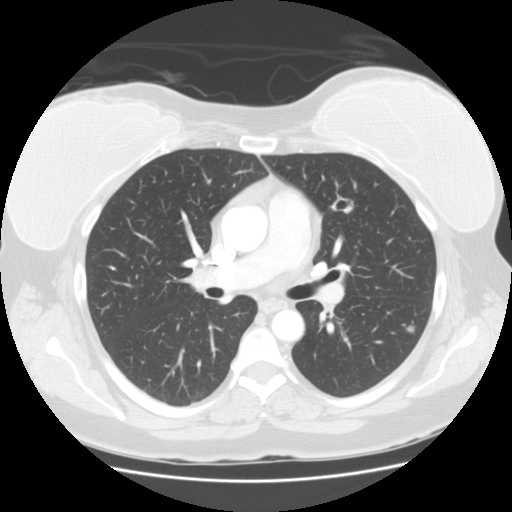
Axial slice 91 of 139 of a chest CT (slice 1 is the lowest), reconstructed with the STANDARD kernel at 120 kVp; 2.50 mm slice thickness and 360 mm image width.
Two pulmonary nodules on this slice, listed from the image's left to its right. (1) Pulmonary nodule at left=337, top=198, right=354, bottom=214 (box = that reader's outline on this slice), outlined once (the source holds five more outlines, not used); longest diameter on this slice 13.3 mm. That reader's ratings, for the whole nodule: texture 5/5 (solid); margin 5/5 (circumscribed); sphericity 3/5 (ovoid); calcification absent; internal structure soft tissue; subtlety 3/5; malignancy likelihood 2/5. (2) Pulmonary nodule outlined by all four readers; box left=405, top=325, right=415, bottom=334 (the union of the readers' outlines on this slice); the four outlines give a longest diameter on this slice between 6.9 and 7.9 mm. The readers' ratings, as ranges where they differ, for the whole nodule: texture from 1/5 (non-solid) to 5/5 (solid) across the four readers; margin from 1/5 (indistinct) to 4/5 across the four readers; sphericity from 4/5 to 5/5 (round) across the four readers; calcification absent, all four readers agreeing; internal structure soft tissue from all four readers; subtlety rated between 1 and 4 out of 5 by the four readers; malignancy likelihood from 2/5 to 4/5 across the four readers. Scale key (1–5): texture non-solid→solid, margin indistinct→circumscribed, sphericity linear→round, subtlety extremely subtle→obvious, malignancy likelihood highly unlikely→highly suspicious of cancer. Box edges are in pixels from the top-left corner of the image.